Axial slice 75 of 113 of a chest CT (slice 1 is the lowest), reconstructed with the FC01 kernel at 135 kVp; 3.00 mm slice thickness and 326 mm image width.
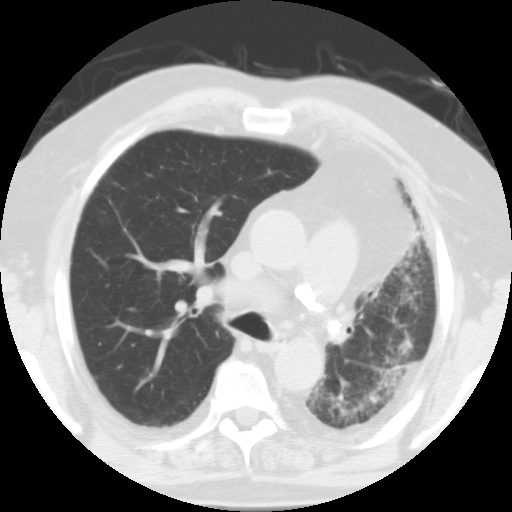
Pulmonary nodule, outlined by two of the four readers, one of them on this slice. Box on this slice left=111, top=265, right=120, bottom=273, the one reader's outline on this slice; longest diameter on this slice 6.9 mm. Ratings, by the readers' most common answer with dissent counted, for the whole nodule: texture 1/5 (non-solid), both readers agreeing; margin split among the readers: 1/5 (indistinct) (one), 2/5 (one); sphericity split among the readers: 4/5 (one), 5/5 (round) (one); calcification absent, both readers agreeing; internal structure soft tissue from both readers; subtlety 1/5 from both readers; malignancy likelihood 3/5, both readers agreeing. Scale key (1–5): texture non-solid→solid, margin indistinct→circumscribed, sphericity linear→round, subtlety extremely subtle→obvious, malignancy likelihood highly unlikely→highly suspicious of cancer. Box edges are in pixels from the top-left corner of the image.